Chest CT, axial plane, 120 kVp, kernel STANDARD. Slice 125/143 from the bottom of the scan; thickness 2.50 mm; image width 440 mm.
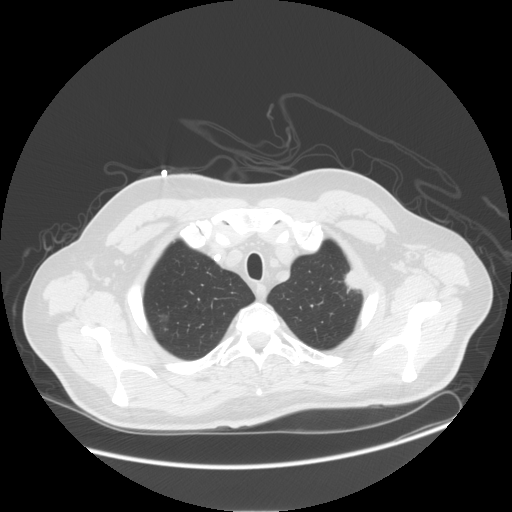
Pulmonary nodule at left=342, top=265, right=363, bottom=294 (box = the union of the readers' outlines on this slice), outlined by all four readers; longest diameter on this slice 21.0 mm on average over the four outlines (17.4–25.3 mm). The readers' prevailing ratings and who disagreed, for the whole nodule: texture 5/5 (solid) by three of four readers; the rest gave 4/5 (one); margin split among the readers: 4/5 (two), 5/5 (circumscribed) (two); sphericity 5/5 (round) by three of four readers; the rest gave 3/5 (ovoid) (one); calcification absent, all four readers agreeing; internal structure soft tissue, all four readers agreeing; most readers (three of four) put subtlety at 5/5, others 3/5 (one); most readers (three of four) put malignancy likelihood at 5/5, others 2/5 (one). Scale key (1–5): texture non-solid→solid, margin indistinct→circumscribed, sphericity linear→round, subtlety extremely subtle→obvious, malignancy likelihood highly unlikely→highly suspicious of cancer. Box edges are in pixels from the top-left corner of the image.